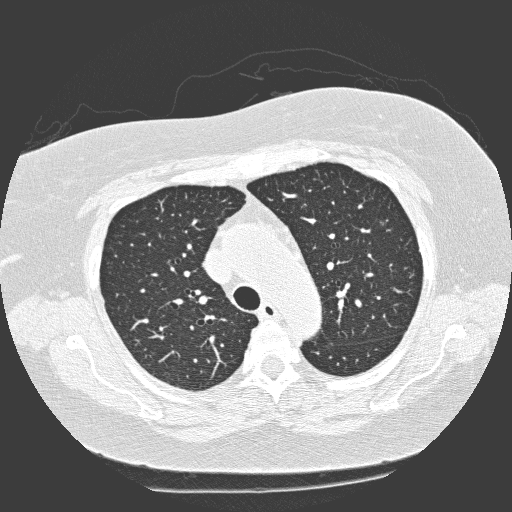
One axial slice (228 of 300, counting up from the lowest) of a chest CT acquired at 120 kVp with the D kernel; the image is 335 mm wide and the slice is 1.00 mm thick.
Pulmonary nodule at left=380, top=221, right=384, bottom=225 (box = the union of the readers' outlines on this slice), outlined by all four readers, two of them on this slice; median longest diameter on this slice 3.0 mm (readers' outlines 2.4–3.7 mm). Median ratings and the readers' spread, for the whole nodule: texture 5/5 (solid) from all four readers; margin 5/5 (circumscribed) at the median of four readers, spread 4/5 to 5/5 (circumscribed); median sphericity 4.5/5 (readers ranged 4/5 to 5/5 (round)); calcification: absent (three), solid calcification (one); internal structure soft tissue from all four readers; subtlety 4/5 at the median of four readers, spread 2–5; median malignancy likelihood 2/5 (readers ranged 1–3). Scale key (1–5): texture non-solid→solid, margin indistinct→circumscribed, sphericity linear→round, subtlety extremely subtle→obvious, malignancy likelihood highly unlikely→highly suspicious of cancer. Box edges are in pixels from the top-left corner of the image.